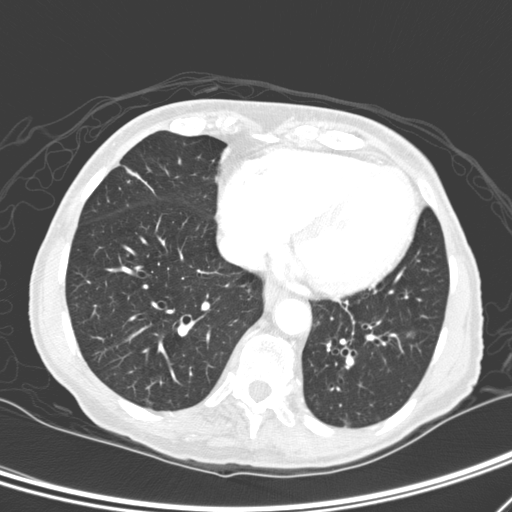
Chest CT, axial plane, 120 kVp, kernel D. Slice 102/276 from the bottom of the scan; thickness 2.00 mm; image width 316 mm.
Pulmonary nodule outlined by all four readers; box left=406, top=330, right=416, bottom=340 (the union of the readers' outlines on this slice); longest diameter on this slice 5.9–6.7 mm across the four outlines. The readers' ratings, as ranges where they differ, for the whole nodule: texture from 1/5 (non-solid) to 5/5 (solid) across the four readers; margin from 1/5 (indistinct) to 5/5 (circumscribed) across the four readers; sphericity from 2/5 to 4/5 across the four readers; calcification absent, all four readers agreeing; internal structure soft tissue, all four readers agreeing; subtlety from 2/5 to 4/5 across the four readers; malignancy likelihood 2–4/5 (the readers disagree). Scale key (1–5): texture non-solid→solid, margin indistinct→circumscribed, sphericity linear→round, subtlety extremely subtle→obvious, malignancy likelihood highly unlikely→highly suspicious of cancer. Box edges are in pixels from the top-left corner of the image.